Axial chest CT slice 63 of 183 (counted from the lowest slice); tube voltage 135 kVp, convolution kernel FC03; slices 2.00 mm thick, image width 484 mm.
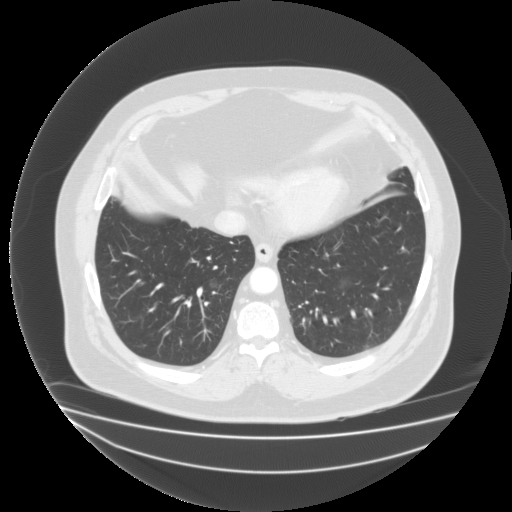
Pulmonary nodule at left=209, top=278, right=217, bottom=288 (box = the union of the readers' outlines on this slice), outlined by two of the four readers; the two outlines give a longest diameter on this slice between 9.7 and 10.2 mm. Ratings across the readers, for the whole nodule: texture from 1/5 (non-solid) to 2/5 across the two readers; margin 2/5 from both readers; sphericity from 3/5 (ovoid) to 4/5 across the two readers; calcification absent, both readers agreeing; internal structure split among the readers: soft tissue (one), fluid (one); subtlety from 2/5 to 4/5 across the two readers; malignancy likelihood 3/5 from both readers. Scale key (1–5): texture non-solid→solid, margin indistinct→circumscribed, sphericity linear→round, subtlety extremely subtle→obvious, malignancy likelihood highly unlikely→highly suspicious of cancer. Box edges are in pixels from the top-left corner of the image.